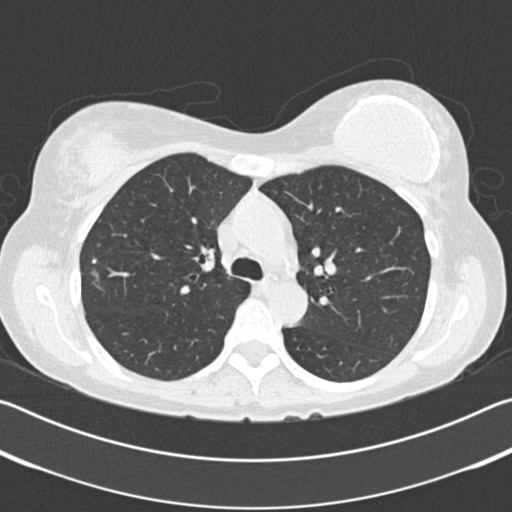
Axial chest CT slice 127 of 183 (counted from the lowest slice); 2.00 mm thick, image width 340 mm. Pulmonary nodule outlined by three of the four readers; box left=91, top=259, right=99, bottom=277 (the union of the readers' outlines on this slice); longest diameter on this slice 4.9 mm on average over the three outlines (3.9–7.1 mm). The readers' prevailing ratings and who disagreed, for the whole nodule: texture split among the readers: 3/5 (part-solid) (one), 4/5 (one), 5/5 (solid) (one); margin split among the readers: 2/5 (one), 3/5 (one), 5/5 (circumscribed) (one); most readers (two of three) put sphericity at 5/5 (round), others 4/5 (one); calcification absent by two of three readers, solid calcification (one); internal structure soft tissue from all three readers; subtlety 5/5 by two of three readers; the rest gave 2/5 (one); malignancy likelihood split among the readers: 1/5 (one), 3/5 (one), 5/5 (one). Scale key (1–5): texture non-solid→solid, margin indistinct→circumscribed, sphericity linear→round, subtlety extremely subtle→obvious, malignancy likelihood highly unlikely→highly suspicious of cancer. Box edges are in pixels from the top-left corner of the image.
Scan settings: 120 kVp, B30f reconstruction kernel.